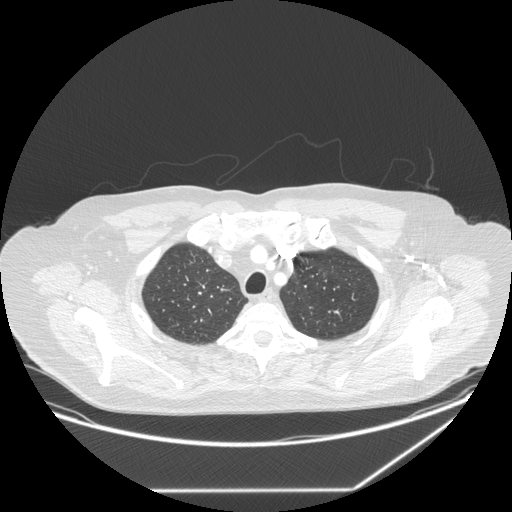
One axial slice (216 of 258, counting up from the lowest) of a chest CT acquired at 120 kVp with the STANDARD kernel; the image is 440 mm wide and the slice is 1.25 mm thick.
Pulmonary nodule, outlined by all four readers, one of them on this slice. Box on this slice left=323, top=272, right=325, bottom=278, the one reader's outline on this slice; longest diameter on this slice 5.4 mm. Median ratings and the readers' spread, for the whole nodule: texture 5/5 (solid) from all four readers; median margin 4.5/5 (readers ranged 4/5 to 5/5 (circumscribed)); sphericity 3.5/5 at the median of four readers, spread 3/5 (ovoid) to 5/5 (round); calcification absent, all four readers agreeing; internal structure soft tissue, all four readers agreeing; median subtlety 5/5 (readers ranged 4–5); median malignancy likelihood 3.5/5 (readers ranged 3–4). Scale key (1–5): texture non-solid→solid, margin indistinct→circumscribed, sphericity linear→round, subtlety extremely subtle→obvious, malignancy likelihood highly unlikely→highly suspicious of cancer. Box edges are in pixels from the top-left corner of the image.